Chest CT, axial plane, 120 kVp, kernel STANDARD. Slice 254/305 from the bottom of the scan; thickness 1.25 mm; image width 375 mm.
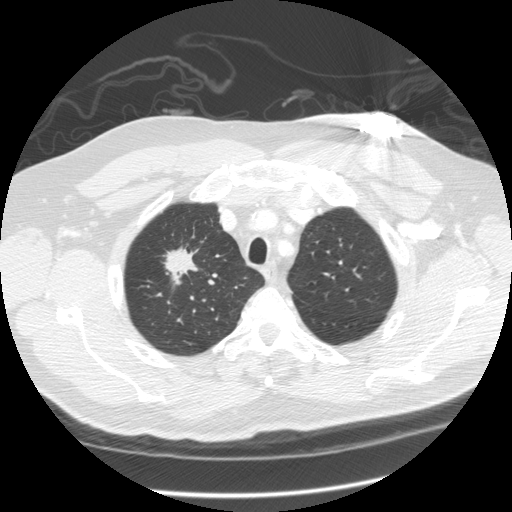
Pulmonary nodule outlined by three of the four readers; box left=161, top=243, right=199, bottom=286 (the union of the readers' outlines on this slice); median longest diameter on this slice 28.9 mm (readers' outlines 26.7–31.5 mm). Ratings, median across the readers with their spread, for the whole nodule: median texture 4/5 (readers ranged 3/5 (part-solid) to 5/5 (solid)); median margin 3/5 (readers ranged 1/5 (indistinct) to 4/5); sphericity 3/5 (ovoid) at the median of three readers, spread 2/5 to 3/5 (ovoid); calcification absent from all three readers; internal structure soft tissue from all three readers; subtlety 5/5, all three readers agreeing; malignancy likelihood 5/5 from all three readers. Scale key (1–5): texture non-solid→solid, margin indistinct→circumscribed, sphericity linear→round, subtlety extremely subtle→obvious, malignancy likelihood highly unlikely→highly suspicious of cancer. Box edges are in pixels from the top-left corner of the image.